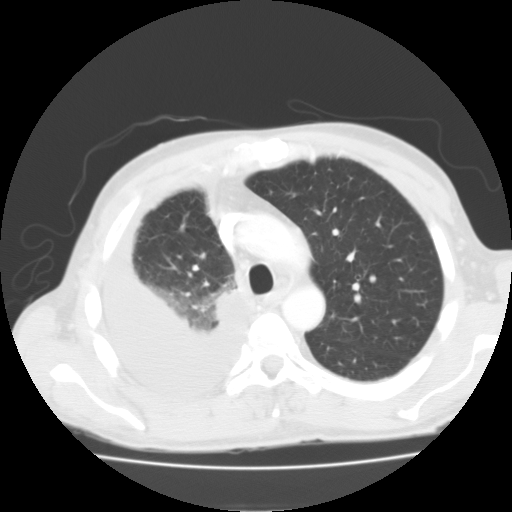
Chest CT, axial plane, 135 kVp, kernel FC01. Slice 87/118 from the bottom of the scan; thickness 3.00 mm; image width 361 mm.
None of the four readers outlined a nodule of 3 mm or more on this slice.